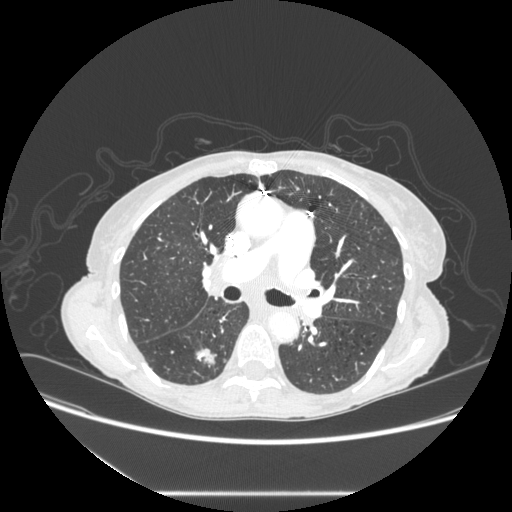
Axial slice 176 of 289 of a chest CT (slice 1 is the lowest), reconstructed with the STANDARD kernel at 120 kVp; 1.25 mm slice thickness and 391 mm image width.
Pulmonary nodule, outlined by all four readers. Box on this slice left=195, top=348, right=217, bottom=367, the union of the readers' outlines on this slice; longest diameter on this slice 16.8 mm on average over the four outlines (16.1–17.2 mm). Ratings, by the readers' most common answer with dissent counted, for the whole nodule: texture split among the readers: 4/5 (two), 5/5 (solid) (two); margin 4/5 from all four readers; most readers (three of four) put sphericity at 3/5 (ovoid), others 5/5 (round) (one); calcification absent, all four readers agreeing; internal structure soft tissue from all four readers; subtlety 5/5 by three of four readers; the rest gave 4/5 (one); malignancy likelihood 5/5 by two of four readers; the rest gave 3/5 (one), 4/5 (one). Scale key (1–5): texture non-solid→solid, margin indistinct→circumscribed, sphericity linear→round, subtlety extremely subtle→obvious, malignancy likelihood highly unlikely→highly suspicious of cancer. Box edges are in pixels from the top-left corner of the image.